One axial slice (57 of 251, counting up from the lowest) of a chest CT acquired at 120 kVp with the STANDARD kernel; the image is 414 mm wide and the slice is 1.25 mm thick.
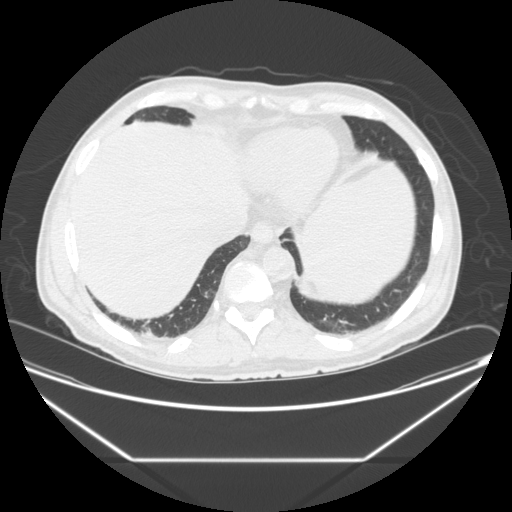
Pulmonary nodule outlined by one of the four readers; box left=245, top=233, right=249, bottom=237 (that reader's outline on this slice); longest diameter on this slice 3.6 mm. That reader's ratings, for the whole nodule: texture 5/5 (solid); margin 5/5 (circumscribed); sphericity 5/5 (round); calcification solid calcification; internal structure soft tissue; subtlety 5/5; malignancy likelihood 1/5. Scale key (1–5): texture non-solid→solid, margin indistinct→circumscribed, sphericity linear→round, subtlety extremely subtle→obvious, malignancy likelihood highly unlikely→highly suspicious of cancer. Box edges are in pixels from the top-left corner of the image.